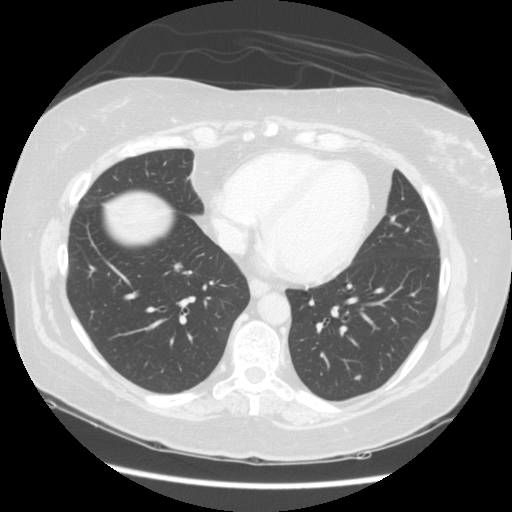
One axial slice (50 of 123, counting up from the lowest) of a chest CT acquired at 140 kVp with the STANDARD kernel; the image is 360 mm wide and the slice is 2.50 mm thick.
Two pulmonary nodules are outlined on this slice; from the image's left to its right: (1) Pulmonary nodule, outlined by all four readers. Box on this slice left=173, top=262, right=183, bottom=273, the union of the readers' outlines on this slice; median longest diameter on this slice 7.6 mm (readers' outlines 6.3–8.6 mm). Median ratings and the readers' spread, for the whole nodule: texture 4/5 at the median of four readers, spread 3/5 (part-solid) to 5/5 (solid); margin 3.5/5 at the median of four readers, spread 2/5 to 4/5; median sphericity 3.5/5 (readers ranged 3/5 (ovoid) to 5/5 (round)); calcification absent from all four readers; internal structure soft tissue from all four readers; subtlety 3.5/5 at the median of four readers, spread 2–5; median malignancy likelihood 3/5 (readers ranged 3–4). (2) Pulmonary nodule at left=353, top=374, right=362, bottom=380 (box = that reader's outline on this slice), outlined by one of the four readers; longest diameter on this slice 6.9 mm. That reader's ratings, for the whole nodule: texture 4/5; margin 2/5; sphericity 3/5 (ovoid); calcification absent; internal structure soft tissue; subtlety 4/5; malignancy likelihood 3/5. Scale key (1–5): texture non-solid→solid, margin indistinct→circumscribed, sphericity linear→round, subtlety extremely subtle→obvious, malignancy likelihood highly unlikely→highly suspicious of cancer. Box edges are in pixels from the top-left corner of the image.